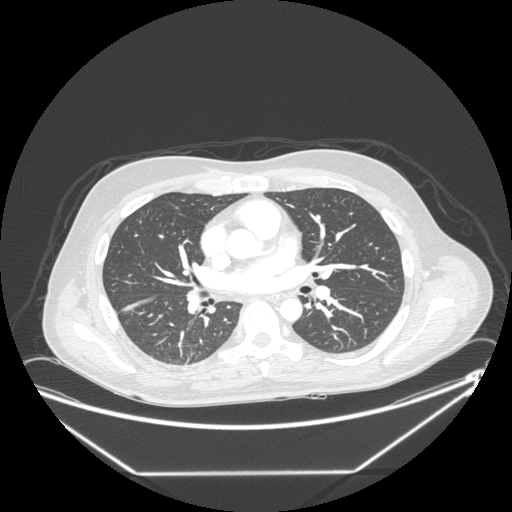
Slice 131/246 of a chest CT, counting up from the lowest; image width 440 mm, slice thickness 1.25 mm. No nodule of 3 mm or larger was outlined by any of the four readers on this slice.
Acquired at 120 kVp and reconstructed with the STANDARD kernel.